Axial slice 109 of 149 of a chest CT (slice 1 is the lowest), reconstructed with the STANDARD kernel at 120 kVp; 2.50 mm slice thickness and 400 mm image width.
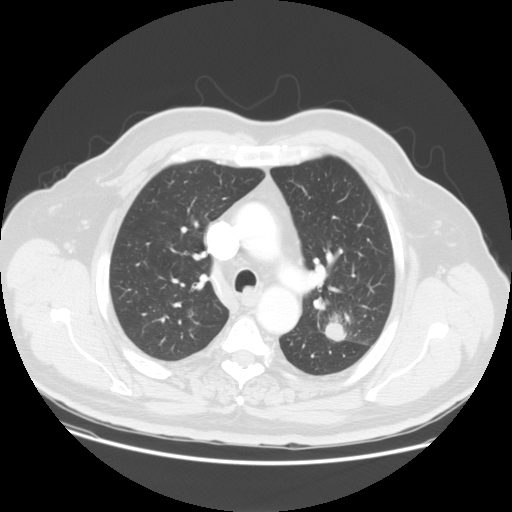
Pulmonary nodule, outlined by three of the four readers. Box on this slice left=325, top=314, right=346, bottom=341, the union of the readers' outlines on this slice; median longest diameter on this slice 21.5 mm (readers' outlines 17.8–21.5 mm). Ratings, median across the readers with their spread, for the whole nodule: texture 5/5 (solid) from all three readers; median margin 4/5 (readers ranged 4/5 to 5/5 (circumscribed)); sphericity 4/5 at the median of three readers, spread 4/5 to 5/5 (round); calcification absent from all three readers; internal structure soft tissue, all three readers agreeing; subtlety 5/5 from all three readers; malignancy likelihood 5/5 at the median of three readers, spread 4–5. Scale key (1–5): texture non-solid→solid, margin indistinct→circumscribed, sphericity linear→round, subtlety extremely subtle→obvious, malignancy likelihood highly unlikely→highly suspicious of cancer. Box edges are in pixels from the top-left corner of the image.